Axial slice 146 of 285 of a chest CT (slice 1 is the lowest), reconstructed with the B kernel at 120 kVp; 2.00 mm slice thickness and 383 mm image width.
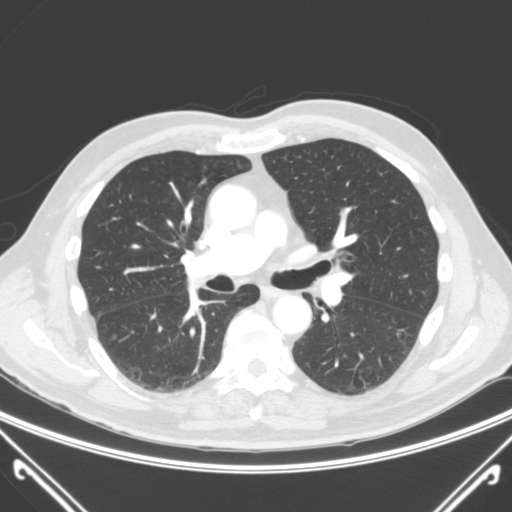
Pulmonary nodule, outlined by all four readers, two of them on this slice. Box on this slice left=111, top=334, right=117, bottom=340, the union of the readers' outlines on this slice; longest diameter on this slice 4.4–5.8 mm across the two outlines. Ratings across the readers, for the whole nodule: texture from 4/5 to 5/5 (solid) across the four readers; margin from 4/5 to 5/5 (circumscribed) across the four readers; sphericity from 2/5 to 5/5 (round) across the four readers; calcification absent from all four readers; internal structure soft tissue, all four readers agreeing; subtlety 2–5/5 (the readers disagree); malignancy likelihood from 2/5 to 4/5 across the four readers. Scale key (1–5): texture non-solid→solid, margin indistinct→circumscribed, sphericity linear→round, subtlety extremely subtle→obvious, malignancy likelihood highly unlikely→highly suspicious of cancer. Box edges are in pixels from the top-left corner of the image.